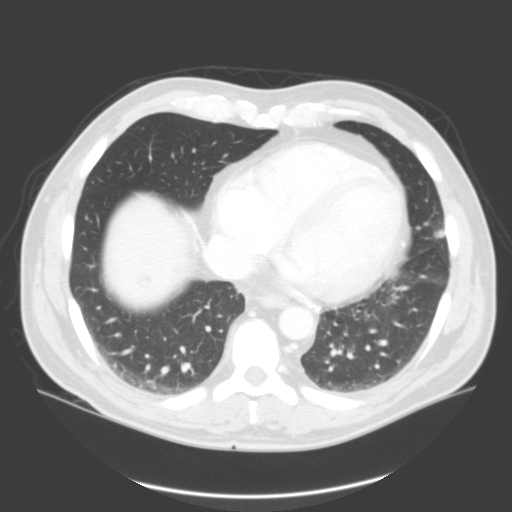
Axial chest CT slice 27 of 95 (counted from the lowest slice); 3.00 mm thick, image width 384 mm. Pulmonary nodule, outlined by two of the four readers. Box on this slice left=435, top=229, right=444, bottom=237, the union of the readers' outlines on this slice; longest diameter on this slice 7.4–8.1 mm across the two outlines. Ratings across the readers, for the whole nodule: texture from 1/5 (non-solid) to 2/5 across the two readers; margin from 1/5 (indistinct) to 3/5 across the two readers; sphericity 3/5 (ovoid) from both readers; calcification absent, both readers agreeing; internal structure soft tissue from both readers; subtlety 3–5/5 (the readers disagree); malignancy likelihood rated between 1 and 2 out of 5 by the two readers. Scale key (1–5): texture non-solid→solid, margin indistinct→circumscribed, sphericity linear→round, subtlety extremely subtle→obvious, malignancy likelihood highly unlikely→highly suspicious of cancer. Box edges are in pixels from the top-left corner of the image.
Tube voltage 120 kVp; convolution kernel B.